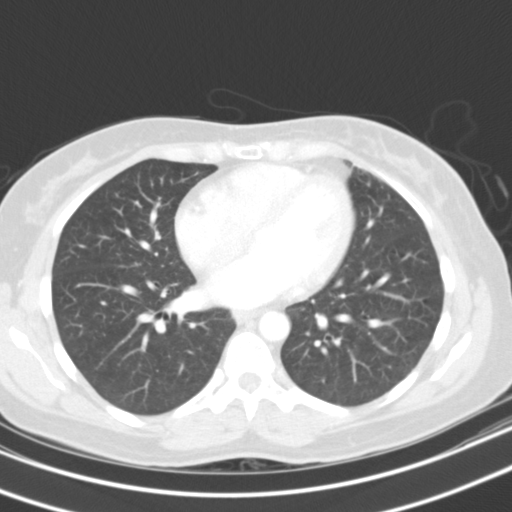
Slice 39/92 of a chest CT, counting up from the lowest; image width 319 mm, slice thickness 3.00 mm. None of the four readers outlined a nodule of 3 mm or more on this slice.
Tube voltage 130 kVp; convolution kernel B31s.